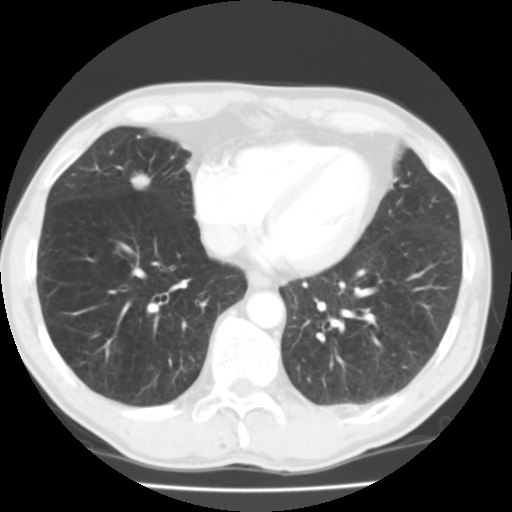
One axial slice (42 of 119, counting up from the lowest) of a chest CT acquired at 135 kVp with the FC01 kernel; the image is 328 mm wide and the slice is 3.00 mm thick.
Pulmonary nodule outlined by all four readers; box left=128, top=170, right=152, bottom=193 (the union of the readers' outlines on this slice); median longest diameter on this slice 14.8 mm (readers' outlines 13.6–15.6 mm). Median ratings and the readers' spread, for the whole nodule: texture 5/5 (solid), all four readers agreeing; margin 4.5/5 at the median of four readers, spread 4/5 to 5/5 (circumscribed); median sphericity 4.5/5 (readers ranged 3/5 (ovoid) to 5/5 (round)); calcification: absent (three), central calcification (one); internal structure soft tissue from all four readers; subtlety 5/5 at the median of four readers, spread 4–5; malignancy likelihood 3.5/5 at the median of four readers, spread 1–4. Scale key (1–5): texture non-solid→solid, margin indistinct→circumscribed, sphericity linear→round, subtlety extremely subtle→obvious, malignancy likelihood highly unlikely→highly suspicious of cancer. Box edges are in pixels from the top-left corner of the image.